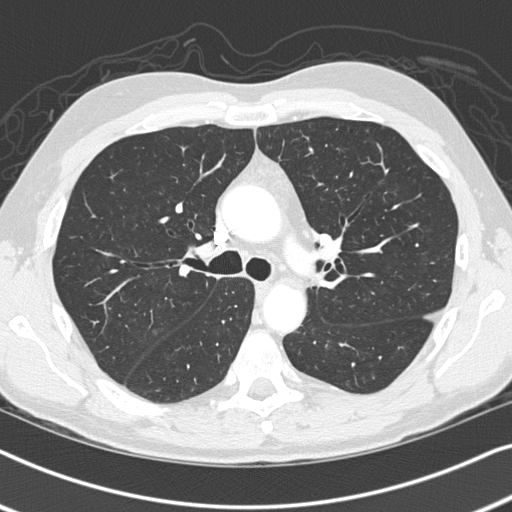
Axial chest CT slice 216 of 326 (counted from the lowest slice); tube voltage 120 kVp, convolution kernel B45f; slices 1.00 mm thick, image width 330 mm.
Pulmonary nodule at left=312, top=272, right=324, bottom=285 (box = the one reader's outline on this slice), outlined by two of the four readers, one of them on this slice; longest diameter on this slice 9.7 mm. Median ratings and the readers' spread, for the whole nodule: texture 5/5 (solid), both readers agreeing; margin 5/5 (circumscribed), both readers agreeing; sphericity 4/5 at the median of two readers, spread 3/5 (ovoid) to 5/5 (round); calcification absent from both readers; internal structure soft tissue, both readers agreeing; subtlety 3.5/5 at the median of two readers, spread 3–4; median malignancy likelihood 2.5/5 (readers ranged 2–3). Scale key (1–5): texture non-solid→solid, margin indistinct→circumscribed, sphericity linear→round, subtlety extremely subtle→obvious, malignancy likelihood highly unlikely→highly suspicious of cancer. Box edges are in pixels from the top-left corner of the image.